Chest CT, axial plane, 120 kVp, kernel B30f. Slice 202/225 from the bottom of the scan; thickness 2.00 mm; image width 330 mm.
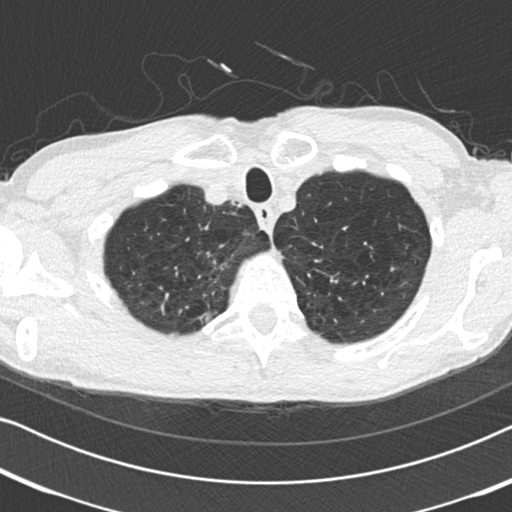
Pulmonary nodule outlined by one of the four readers; box left=204, top=313, right=212, bottom=323 (that reader's outline on this slice); longest diameter on this slice 7.3 mm. That reader's ratings, for the whole nodule: texture 5/5 (solid); margin 5/5 (circumscribed); sphericity 3/5 (ovoid); calcification solid calcification; internal structure soft tissue; subtlety 5/5; malignancy likelihood 1/5. Scale key (1–5): texture non-solid→solid, margin indistinct→circumscribed, sphericity linear→round, subtlety extremely subtle→obvious, malignancy likelihood highly unlikely→highly suspicious of cancer. Box edges are in pixels from the top-left corner of the image.